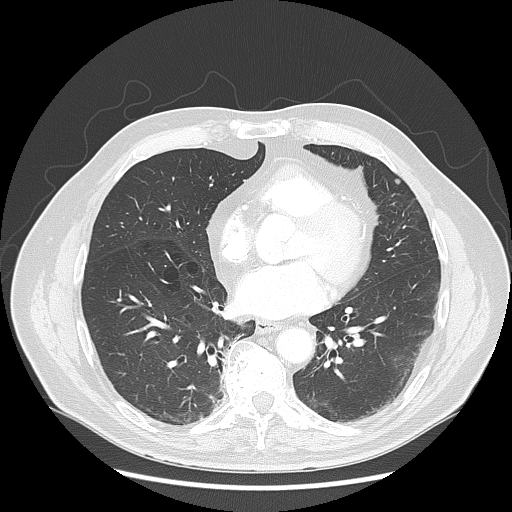
Axial slice 71 of 143 of a chest CT (slice 1 is the lowest), reconstructed with the LUNG kernel at 120 kVp; 2.50 mm slice thickness and 400 mm image width.
Pulmonary nodule at left=395, top=178, right=401, bottom=185 (box = the union of the readers' outlines on this slice), outlined by all four readers; longest diameter on this slice 5.5 mm on average over the four outlines (4.6–6.3 mm). Ratings, by the readers' most common answer with dissent counted, for the whole nodule: texture 5/5 (solid) from all four readers; margin 5/5 (circumscribed) from all four readers; most readers (three of four) put sphericity at 5/5 (round), others 4/5 (one); calcification absent, all four readers agreeing; internal structure soft tissue, all four readers agreeing; most readers (three of four) put subtlety at 4/5, others 3/5 (one); malignancy likelihood split among the readers: 2/5 (two), 3/5 (two). Scale key (1–5): texture non-solid→solid, margin indistinct→circumscribed, sphericity linear→round, subtlety extremely subtle→obvious, malignancy likelihood highly unlikely→highly suspicious of cancer. Box edges are in pixels from the top-left corner of the image.